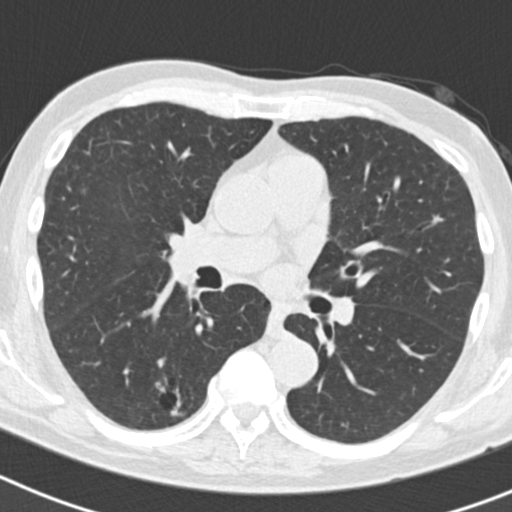
Chest CT, axial plane, 120 kVp, kernel B30f. Slice 107/186 from the bottom of the scan; thickness 2.00 mm; image width 300 mm.
Pulmonary nodule at left=154, top=381, right=166, bottom=393 (box = the union of the readers' outlines on this slice), outlined by all four readers, three of them on this slice; the three outlines give a longest diameter on this slice between 2.6 and 9.2 mm. Ratings across the readers, for the whole nodule: texture from 4/5 to 5/5 (solid) across the four readers; margin from 3/5 to 5/5 (circumscribed) across the four readers; sphericity 4/5, all four readers agreeing; calcification absent from all four readers; internal structure soft tissue from all four readers; subtlety 2–5/5 (the readers disagree); malignancy likelihood 2–5/5 (the readers disagree). Scale key (1–5): texture non-solid→solid, margin indistinct→circumscribed, sphericity linear→round, subtlety extremely subtle→obvious, malignancy likelihood highly unlikely→highly suspicious of cancer. Box edges are in pixels from the top-left corner of the image.